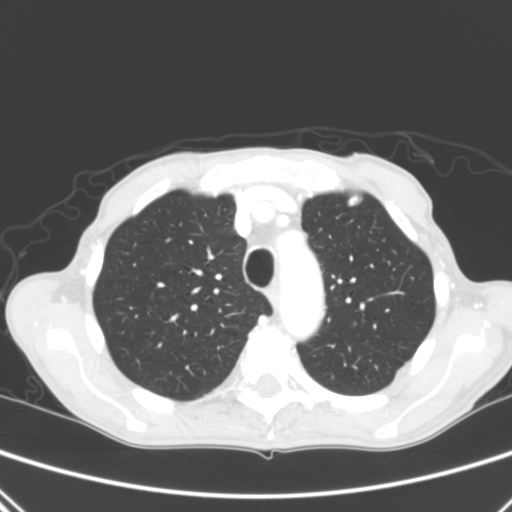
Axial slice 220 of 290 of a chest CT (slice 1 is the lowest), reconstructed with the B kernel at 120 kVp; 2.00 mm slice thickness and 327 mm image width.
Pulmonary nodule outlined by all four readers, one of them on this slice; box left=398, top=367, right=402, bottom=375 (the one reader's outline on this slice); longest diameter on this slice 5.7 mm. Ratings, by the readers' most common answer with dissent counted, for the whole nodule: most readers (three of four) put texture at 5/5 (solid), others 4/5 (one); margin split among the readers: 4/5 (two), 5/5 (circumscribed) (two); sphericity 5/5 (round) by three of four readers; the rest gave 3/5 (ovoid) (one); calcification absent by three of four readers, laminated calcification (one); internal structure soft tissue, all four readers agreeing; subtlety 5/5 by three of four readers; the rest gave 4/5 (one); malignancy likelihood split among the readers: 2/5 (one), 3/5 (one), 4/5 (one), 5/5 (one). Scale key (1–5): texture non-solid→solid, margin indistinct→circumscribed, sphericity linear→round, subtlety extremely subtle→obvious, malignancy likelihood highly unlikely→highly suspicious of cancer. Box edges are in pixels from the top-left corner of the image.